Axial slice 200 of 455 of a chest CT (slice 1 is the lowest), reconstructed with the B30f kernel at 120 kVp; 0.75 mm slice thickness and 324 mm image width.
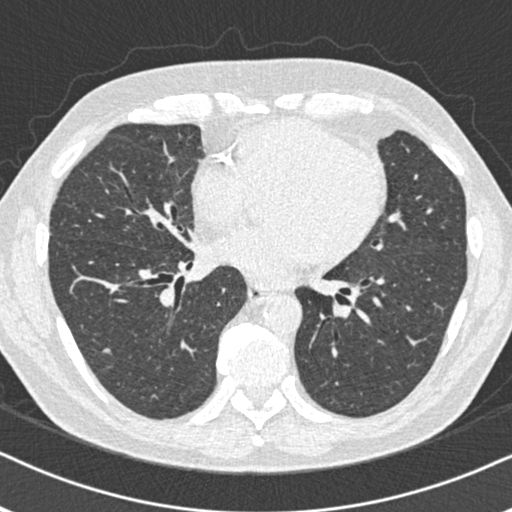
Pulmonary nodule at left=102, top=348, right=112, bottom=354 (box = the union of the readers' outlines on this slice), outlined by three of the four readers; longest diameter on this slice 5.7 mm on average over the three outlines (5.2–6.6 mm). The readers' prevailing ratings and who disagreed, for the whole nodule: texture 5/5 (solid), all three readers agreeing; margin 4/5 from all three readers; sphericity 4/5 by two of three readers; the rest gave 5/5 (round) (one); calcification absent, all three readers agreeing; internal structure soft tissue from all three readers; subtlety 5/5 by two of three readers; the rest gave 3/5 (one); malignancy likelihood 3/5, all three readers agreeing. Scale key (1–5): texture non-solid→solid, margin indistinct→circumscribed, sphericity linear→round, subtlety extremely subtle→obvious, malignancy likelihood highly unlikely→highly suspicious of cancer. Box edges are in pixels from the top-left corner of the image.